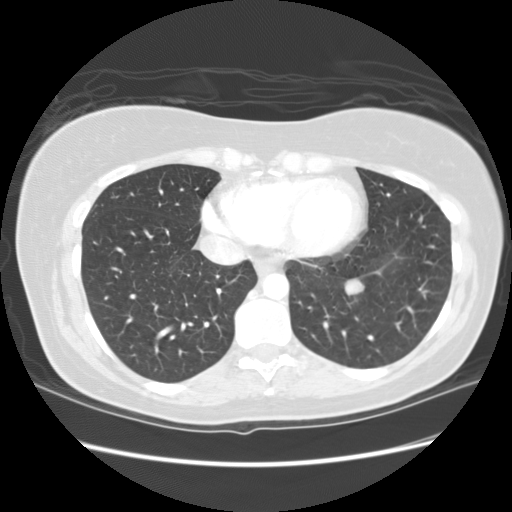
Axial slice 35 of 123 of a chest CT (slice 1 is the lowest), reconstructed with the STANDARD kernel at 120 kVp; 2.50 mm slice thickness and 360 mm image width.
Pulmonary nodule, outlined by all four readers. Box on this slice left=343, top=277, right=366, bottom=296, the union of the readers' outlines on this slice; longest diameter on this slice 14.7–16.1 mm across the four outlines. The readers' ratings, as ranges where they differ, for the whole nodule: texture 5/5 (solid), all four readers agreeing; margin from 4/5 to 5/5 (circumscribed) across the four readers; sphericity from 2/5 to 5/5 (round) across the four readers; calcification absent, all four readers agreeing; internal structure soft tissue, all four readers agreeing; subtlety from 2/5 to 5/5 across the four readers; malignancy likelihood 2–5/5 (the readers disagree). Scale key (1–5): texture non-solid→solid, margin indistinct→circumscribed, sphericity linear→round, subtlety extremely subtle→obvious, malignancy likelihood highly unlikely→highly suspicious of cancer. Box edges are in pixels from the top-left corner of the image.